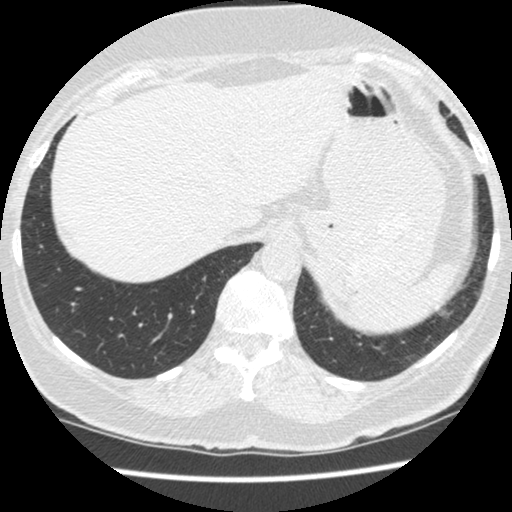
Chest CT, axial plane, 120 kVp, kernel STANDARD. Slice 90/481 from the bottom of the scan; thickness 1.25 mm; image width 310 mm.
Pulmonary nodule at left=438, top=310, right=453, bottom=318 (box = the one reader's outline on this slice), outlined by all four readers, one of them on this slice; longest diameter on this slice 9.4 mm. Ratings, by the readers' most common answer with dissent counted, for the whole nodule: texture 5/5 (solid) from all four readers; margin split among the readers: 4/5 (two), 5/5 (circumscribed) (two); sphericity 4/5 by three of four readers; the rest gave 5/5 (round) (one); calcification absent from all four readers; internal structure soft tissue, all four readers agreeing; most readers (three of four) put subtlety at 5/5, others 4/5 (one); malignancy likelihood split among the readers: 2/5 (one), 3/5 (one), 4/5 (one), 5/5 (one). Scale key (1–5): texture non-solid→solid, margin indistinct→circumscribed, sphericity linear→round, subtlety extremely subtle→obvious, malignancy likelihood highly unlikely→highly suspicious of cancer. Box edges are in pixels from the top-left corner of the image.